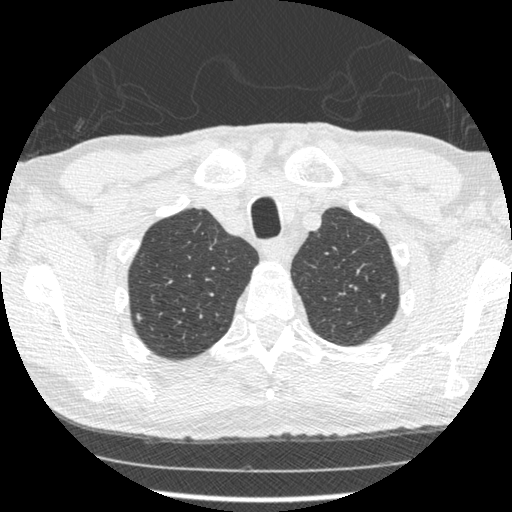
Axial chest CT slice 430 of 481 (counted from the lowest slice); 1.25 mm thick, image width 340 mm. Pulmonary nodule outlined by one of the four readers; box left=136, top=313, right=142, bottom=322 (that reader's outline on this slice); longest diameter on this slice 6.1 mm. That reader's ratings, for the whole nodule: texture 5/5 (solid); margin 2/5; sphericity 3/5 (ovoid); calcification absent; internal structure soft tissue; subtlety 4/5; malignancy likelihood 2/5. Scale key (1–5): texture non-solid→solid, margin indistinct→circumscribed, sphericity linear→round, subtlety extremely subtle→obvious, malignancy likelihood highly unlikely→highly suspicious of cancer. Box edges are in pixels from the top-left corner of the image.
Acquired at 120 kVp and reconstructed with the STANDARD kernel.